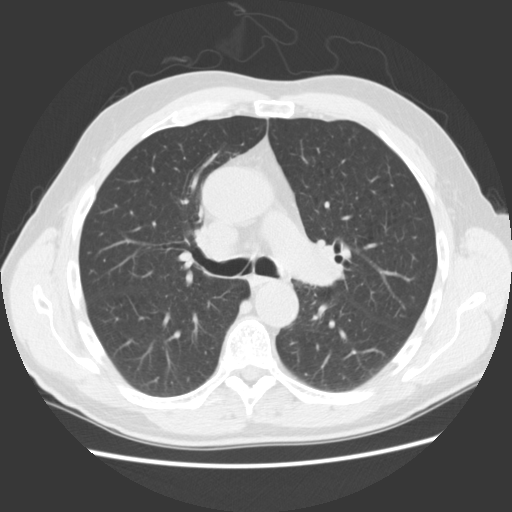
One axial slice (100 of 157, counting up from the lowest) of a chest CT acquired at 120 kVp with the STANDARD kernel; the image is 360 mm wide and the slice is 2.50 mm thick.
No nodule of 3 mm or larger was outlined by any of the four readers on this slice.